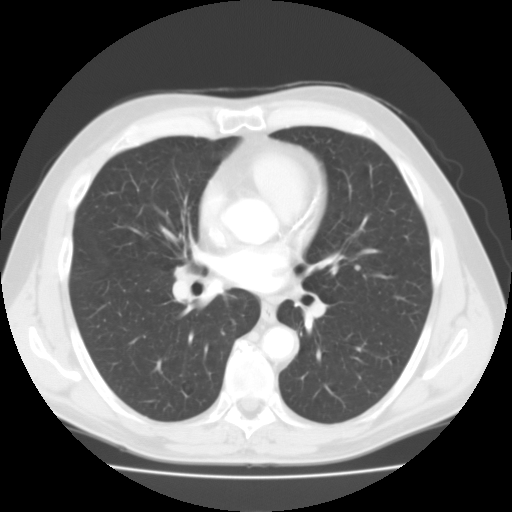
Slice 59/109 of a chest CT, counting up from the lowest; image width 369 mm, slice thickness 3.00 mm. Pulmonary nodule, outlined by one of the four readers. Box on this slice left=354, top=265, right=361, bottom=271, that reader's outline on this slice; longest diameter on this slice 5.2 mm. Ratings by that reader, for the whole nodule: texture 5/5 (solid); margin 5/5 (circumscribed); sphericity 4/5; calcification absent; internal structure soft tissue; subtlety 3/5; malignancy likelihood 1/5. Scale key (1–5): texture non-solid→solid, margin indistinct→circumscribed, sphericity linear→round, subtlety extremely subtle→obvious, malignancy likelihood highly unlikely→highly suspicious of cancer. Box edges are in pixels from the top-left corner of the image.
Tube voltage 135 kVp; convolution kernel FC01.